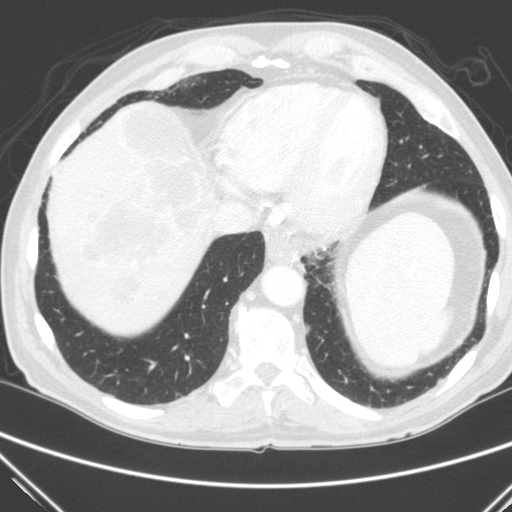
This is axial slice 61 of 290 (slice 1 is the lowest) of a chest CT; the image is 349 mm wide and the slice is 2.00 mm thick. Pulmonary nodule at left=302, top=323, right=311, bottom=334 (box = the union of the readers' outlines on this slice), outlined by all four readers; median longest diameter on this slice 7.0 mm (readers' outlines 2.2–8.2 mm). Ratings, median across the readers with their spread, for the whole nodule: texture 5/5 (solid) from all four readers; margin 4/5 at the median of four readers, spread 4/5 to 5/5 (circumscribed); median sphericity 3/5 (ovoid) (readers ranged 2/5 to 4/5); calcification absent, all four readers agreeing; internal structure soft tissue from all four readers; median subtlety 4/5 (readers ranged 3–5); malignancy likelihood 3/5 at the median of four readers, spread 3–4. Scale key (1–5): texture non-solid→solid, margin indistinct→circumscribed, sphericity linear→round, subtlety extremely subtle→obvious, malignancy likelihood highly unlikely→highly suspicious of cancer. Box edges are in pixels from the top-left corner of the image.
Scan settings: 120 kVp, C reconstruction kernel.